One axial slice (217 of 474, counting up from the lowest) of a chest CT acquired at 120 kVp with the STANDARD kernel; the image is 320 mm wide and the slice is 1.25 mm thick.
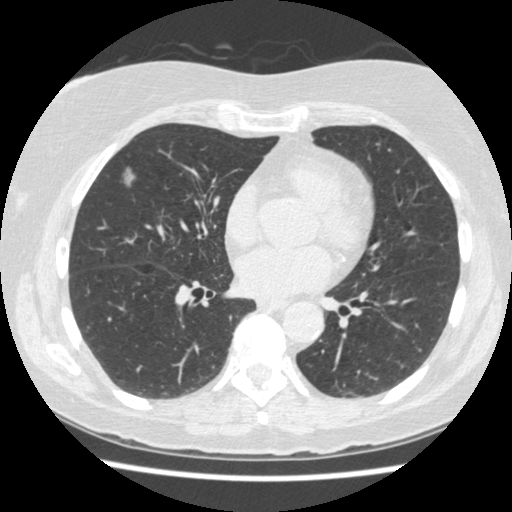
Pulmonary nodule at left=118, top=164, right=137, bottom=188 (box = the union of the readers' outlines on this slice), outlined by all four readers; longest diameter on this slice 12.0–15.3 mm across the four outlines. Ratings across the readers, for the whole nodule: texture from 2/5 to 3/5 (part-solid) across the four readers; margin from 1/5 (indistinct) to 3/5 across the four readers; sphericity from 2/5 to 5/5 (round) across the four readers; calcification absent from all four readers; internal structure soft tissue, all four readers agreeing; subtlety from 3/5 to 5/5 across the four readers; malignancy likelihood 3–5/5 (the readers disagree). Scale key (1–5): texture non-solid→solid, margin indistinct→circumscribed, sphericity linear→round, subtlety extremely subtle→obvious, malignancy likelihood highly unlikely→highly suspicious of cancer. Box edges are in pixels from the top-left corner of the image.